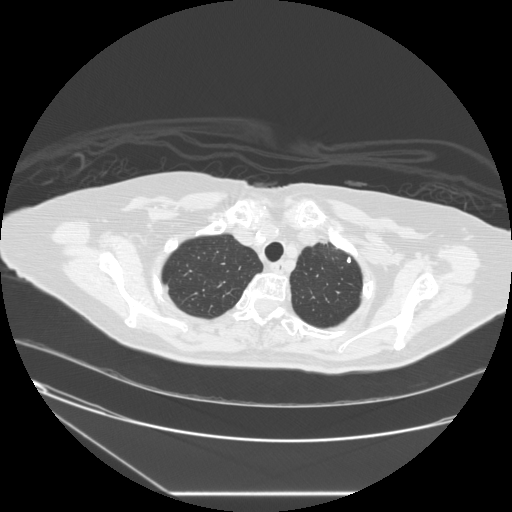
Axial slice 213 of 241 of a chest CT (slice 1 is the lowest), reconstructed with the STANDARD kernel at 120 kVp; 1.25 mm slice thickness and 396 mm image width.
Pulmonary nodule outlined by three of the four readers; box left=347, top=257, right=351, bottom=263 (the union of the readers' outlines on this slice); longest diameter on this slice 5.0 mm on average over the three outlines (4.5–5.6 mm). Ratings, by the readers' most common answer with dissent counted, for the whole nodule: texture 5/5 (solid), all three readers agreeing; margin 5/5 (circumscribed) from all three readers; sphericity 3/5 (ovoid) by two of three readers; the rest gave 5/5 (round) (one); calcification solid calcification by two of three readers, central calcification (one); internal structure soft tissue from all three readers; subtlety 5/5 by two of three readers; the rest gave 4/5 (one); malignancy likelihood 1/5 from all three readers. Scale key (1–5): texture non-solid→solid, margin indistinct→circumscribed, sphericity linear→round, subtlety extremely subtle→obvious, malignancy likelihood highly unlikely→highly suspicious of cancer. Box edges are in pixels from the top-left corner of the image.